One axial slice (73 of 117, counting up from the lowest) of a chest CT acquired at 120 kVp with the B31f kernel; the image is 399 mm wide and the slice is 3.00 mm thick.
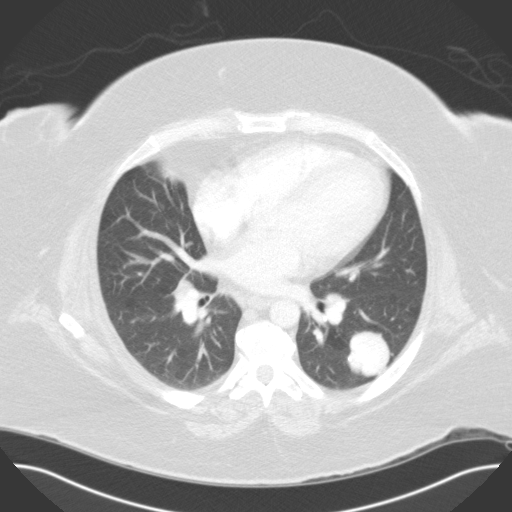
Pulmonary nodule outlined by two of the four readers; box left=347, top=331, right=392, bottom=377 (the union of the readers' outlines on this slice); the two outlines give a longest diameter on this slice between 36.6 and 37.6 mm. The readers' ratings, as ranges where they differ, for the whole nodule: texture 5/5 (solid), both readers agreeing; margin 5/5 (circumscribed), both readers agreeing; sphericity 5/5 (round) from both readers; calcification split among the readers: laminated calcification (one), absent (one); internal structure soft tissue, both readers agreeing; subtlety 5/5 from both readers; malignancy likelihood 2–3/5 (the readers disagree). Scale key (1–5): texture non-solid→solid, margin indistinct→circumscribed, sphericity linear→round, subtlety extremely subtle→obvious, malignancy likelihood highly unlikely→highly suspicious of cancer. Box edges are in pixels from the top-left corner of the image.